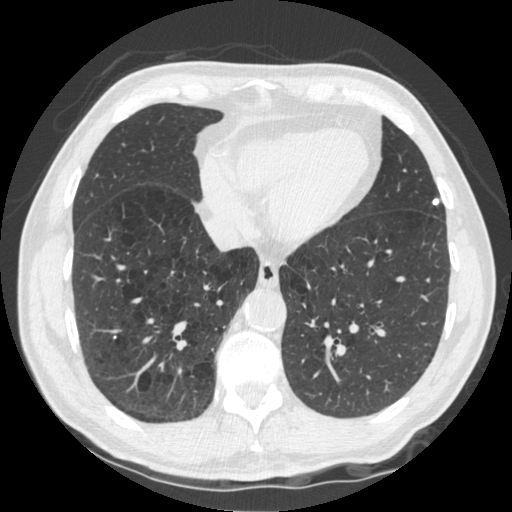
Chest CT, axial plane, 120 kVp, kernel STANDARD. Slice 163/535 from the bottom of the scan; thickness 1.25 mm; image width 340 mm.
Pulmonary nodule outlined by three of the four readers; box left=432, top=198, right=439, bottom=206 (the union of the readers' outlines on this slice); median longest diameter on this slice 5.1 mm (readers' outlines 4.8–5.7 mm). Ratings, median across the readers with their spread, for the whole nodule: texture 5/5 (solid) from all three readers; margin 5/5 (circumscribed) from all three readers; sphericity 5/5 (round) from all three readers; calcification solid calcification, all three readers agreeing; internal structure soft tissue from all three readers; subtlety 5/5 from all three readers; malignancy likelihood 1/5, all three readers agreeing. Scale key (1–5): texture non-solid→solid, margin indistinct→circumscribed, sphericity linear→round, subtlety extremely subtle→obvious, malignancy likelihood highly unlikely→highly suspicious of cancer. Box edges are in pixels from the top-left corner of the image.